Axial chest CT slice 88 of 252 (counted from the lowest slice); tube voltage 120 kVp, convolution kernel BONE; slices 1.25 mm thick, image width 360 mm.
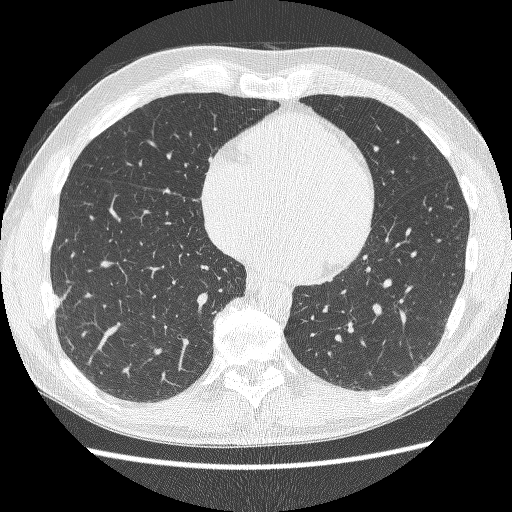
Pulmonary nodule, outlined by two of the four readers. Box on this slice left=52, top=293, right=60, bottom=310, the union of the readers' outlines on this slice; median longest diameter on this slice 11.5 mm (readers' outlines 10.9–12.1 mm). Median ratings and the readers' spread, for the whole nodule: texture 4.5/5 at the median of two readers, spread 4/5 to 5/5 (solid); margin 4/5 at the median of two readers, spread 3/5 to 5/5 (circumscribed); sphericity 2.5/5 at the median of two readers, spread 2/5 to 3/5 (ovoid); calcification absent, both readers agreeing; internal structure soft tissue, both readers agreeing; median subtlety 3.5/5 (readers ranged 2–5); median malignancy likelihood 2.5/5 (readers ranged 2–3). Scale key (1–5): texture non-solid→solid, margin indistinct→circumscribed, sphericity linear→round, subtlety extremely subtle→obvious, malignancy likelihood highly unlikely→highly suspicious of cancer. Box edges are in pixels from the top-left corner of the image.